Axial chest CT slice 198 of 276 (counted from the lowest slice); tube voltage 120 kVp, convolution kernel D; slices 2.00 mm thick, image width 316 mm.
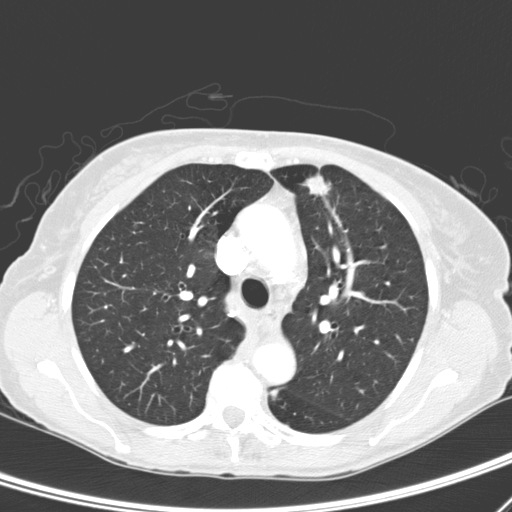
Two pulmonary nodules are outlined on this slice; from the image's left to its right: (1) Pulmonary nodule at left=270, top=390, right=278, bottom=399 (box = the union of the readers' outlines on this slice), outlined by two of the four readers; longest diameter on this slice 5.9 mm on average over the two outlines (5.5–6.4 mm). The readers' prevailing ratings and who disagreed, for the whole nodule: texture split among the readers: 1/5 (non-solid) (one), 3/5 (part-solid) (one); margin split among the readers: 1/5 (indistinct) (one), 2/5 (one); sphericity split among the readers: 3/5 (ovoid) (one), 4/5 (one); calcification absent, both readers agreeing; internal structure soft tissue from both readers; subtlety split among the readers: 3/5 (one), 5/5 (one); malignancy likelihood split among the readers: 3/5 (one), 4/5 (one). (2) Pulmonary nodule, outlined by three of the four readers. Box on this slice left=301, top=172, right=331, bottom=199, the union of the readers' outlines on this slice; median longest diameter on this slice 18.3 mm (readers' outlines 15.4–18.9 mm). Ratings, median across the readers with their spread, for the whole nodule: texture 4/5 at the median of three readers, spread 4/5 to 5/5 (solid); margin 2/5 at the median of three readers, spread 2/5 to 4/5; median sphericity 3/5 (ovoid) (readers ranged 3/5 (ovoid) to 4/5); calcification absent from all three readers; internal structure soft tissue from all three readers; subtlety 5/5 from all three readers; malignancy likelihood 5/5 from all three readers. Scale key (1–5): texture non-solid→solid, margin indistinct→circumscribed, sphericity linear→round, subtlety extremely subtle→obvious, malignancy likelihood highly unlikely→highly suspicious of cancer. Box edges are in pixels from the top-left corner of the image.